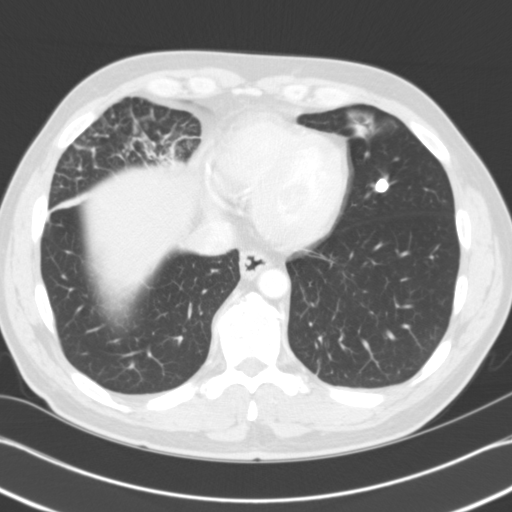
One axial slice (45 of 121, counting up from the lowest) of a chest CT acquired at 120 kVp with the B31f kernel; the image is 345 mm wide and the slice is 3.00 mm thick.
Pulmonary nodule outlined by all four readers; box left=375, top=178, right=389, bottom=193 (the union of the readers' outlines on this slice); median longest diameter on this slice 10.6 mm (readers' outlines 10.0–10.7 mm). Ratings, median across the readers with their spread, for the whole nodule: texture 5/5 (solid), all four readers agreeing; margin 5/5 (circumscribed) from all four readers; median sphericity 4.5/5 (readers ranged 4/5 to 5/5 (round)); calcification solid calcification, all four readers agreeing; internal structure soft tissue from all four readers; subtlety 5/5 from all four readers; malignancy likelihood 1/5, all four readers agreeing. Scale key (1–5): texture non-solid→solid, margin indistinct→circumscribed, sphericity linear→round, subtlety extremely subtle→obvious, malignancy likelihood highly unlikely→highly suspicious of cancer. Box edges are in pixels from the top-left corner of the image.